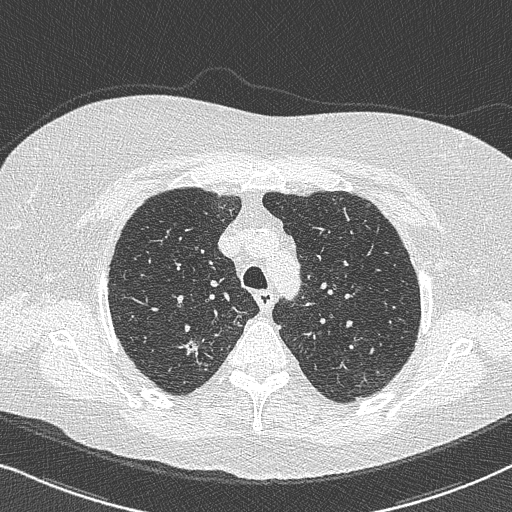
Chest CT, axial plane, 120 kVp, kernel B50f. Slice 570/733 from the bottom of the scan; thickness 0.60 mm; image width 326 mm.
Pulmonary nodule, outlined by all four readers, three of them on this slice. Box on this slice left=178, top=336, right=199, bottom=359, the union of the readers' outlines on this slice; median longest diameter on this slice 12.0 mm (readers' outlines 8.7–15.4 mm). Ratings, median across the readers with their spread, for the whole nodule: texture 5/5 (solid) at the median of four readers, spread 4/5 to 5/5 (solid); median margin 3/5 (readers ranged 1/5 (indistinct) to 4/5); sphericity 3/5 (ovoid) at the median of four readers, spread 2/5 to 5/5 (round); calcification absent, all four readers agreeing; internal structure soft tissue, all four readers agreeing; median subtlety 5/5 (readers ranged 4–5); malignancy likelihood 4/5 at the median of four readers, spread 4–5. Scale key (1–5): texture non-solid→solid, margin indistinct→circumscribed, sphericity linear→round, subtlety extremely subtle→obvious, malignancy likelihood highly unlikely→highly suspicious of cancer. Box edges are in pixels from the top-left corner of the image.